Axial slice 171 of 290 of a chest CT (slice 1 is the lowest), reconstructed with the B kernel at 120 kVp; 2.00 mm slice thickness and 418 mm image width.
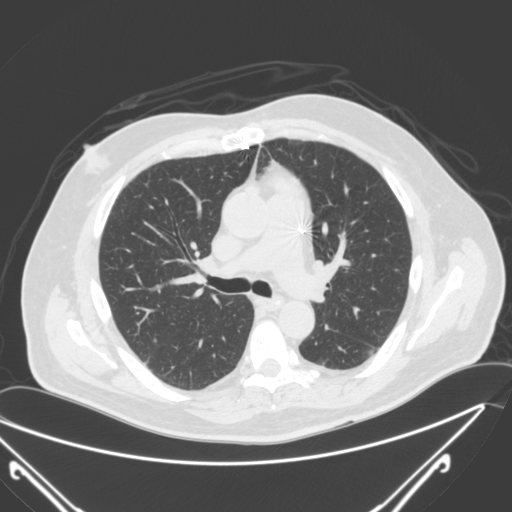
Pulmonary nodule at left=154, top=339, right=156, bottom=342 (box = the union of the readers' outlines on this slice), outlined by two of the four readers; median longest diameter on this slice 2.9 mm (readers' outlines 2.9 mm). Median ratings and the readers' spread, for the whole nodule: texture 5/5 (solid) from both readers; margin 5/5 (circumscribed) from both readers; sphericity 5/5 (round), both readers agreeing; calcification solid calcification, both readers agreeing; internal structure soft tissue from both readers; subtlety 5/5, both readers agreeing; malignancy likelihood 1/5 from both readers. Scale key (1–5): texture non-solid→solid, margin indistinct→circumscribed, sphericity linear→round, subtlety extremely subtle→obvious, malignancy likelihood highly unlikely→highly suspicious of cancer. Box edges are in pixels from the top-left corner of the image.